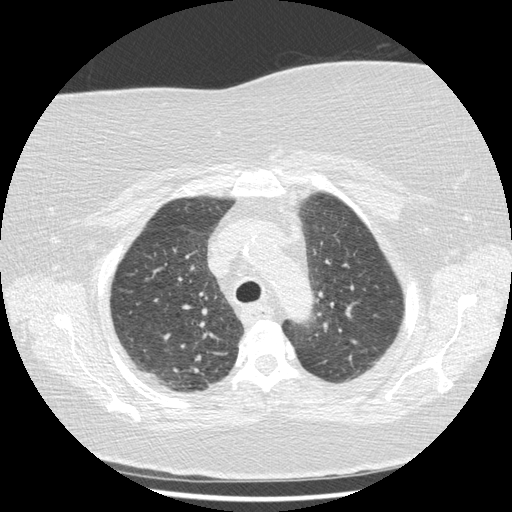
Axial slice 341 of 417 of a chest CT (slice 1 is the lowest), reconstructed with the STANDARD kernel at 120 kVp; 1.25 mm slice thickness and 360 mm image width.
Pulmonary nodule, outlined by three of the four readers, two of them on this slice. Box on this slice left=145, top=278, right=151, bottom=283, the union of the readers' outlines on this slice; median longest diameter on this slice 4.6 mm (readers' outlines 4.5–4.7 mm). Median ratings and the readers' spread, for the whole nodule: median texture 5/5 (solid) (readers ranged 4/5 to 5/5 (solid)); median margin 3/5 (readers ranged 2/5 to 4/5); median sphericity 3/5 (ovoid) (readers ranged 2/5 to 4/5); calcification absent, all three readers agreeing; internal structure soft tissue from all three readers; median subtlety 3/5 (readers ranged 3–5); median malignancy likelihood 2/5 (readers ranged 2–3). Scale key (1–5): texture non-solid→solid, margin indistinct→circumscribed, sphericity linear→round, subtlety extremely subtle→obvious, malignancy likelihood highly unlikely→highly suspicious of cancer. Box edges are in pixels from the top-left corner of the image.